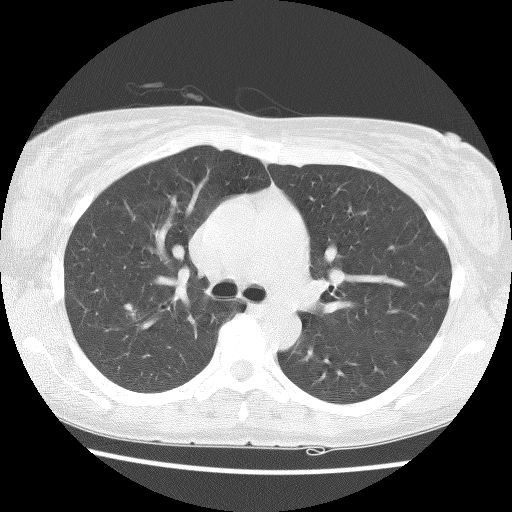
This is axial slice 87 of 124 (slice 1 is the lowest) of a chest CT; the image is 307 mm wide and the slice is 2.50 mm thick. Pulmonary nodule, outlined by one of the four readers. Box on this slice left=126, top=311, right=137, bottom=320, that reader's outline on this slice; longest diameter on this slice 7.0 mm. That reader's ratings, for the whole nodule: texture 4/5; margin 4/5; sphericity 2/5; calcification absent; internal structure soft tissue; subtlety 4/5; malignancy likelihood 4/5. Scale key (1–5): texture non-solid→solid, margin indistinct→circumscribed, sphericity linear→round, subtlety extremely subtle→obvious, malignancy likelihood highly unlikely→highly suspicious of cancer. Box edges are in pixels from the top-left corner of the image.
Scan settings: 140 kVp, BONE reconstruction kernel.